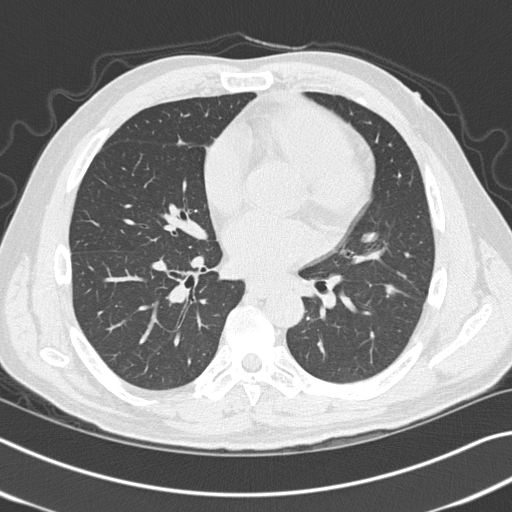
Axial chest CT slice 174 of 327 (counted from the lowest slice); 1.00 mm thick, image width 340 mm. Pulmonary nodule outlined by all four readers; box left=383, top=283, right=401, bottom=298 (the union of the readers' outlines on this slice); longest diameter on this slice 10.5 mm on average over the four outlines (8.1–12.5 mm). The readers' prevailing ratings and who disagreed, for the whole nodule: texture 5/5 (solid), all four readers agreeing; margin 5/5 (circumscribed) by three of four readers; the rest gave 4/5 (one); sphericity 5/5 (round) by two of four readers; the rest gave 3/5 (ovoid) (one), 4/5 (one); calcification absent, all four readers agreeing; internal structure soft tissue from all four readers; subtlety 5/5 by three of four readers; the rest gave 4/5 (one); malignancy likelihood 5/5 by two of four readers; the rest gave 3/5 (one), 4/5 (one). Scale key (1–5): texture non-solid→solid, margin indistinct→circumscribed, sphericity linear→round, subtlety extremely subtle→obvious, malignancy likelihood highly unlikely→highly suspicious of cancer. Box edges are in pixels from the top-left corner of the image.
Scan settings: 120 kVp, B45f reconstruction kernel.